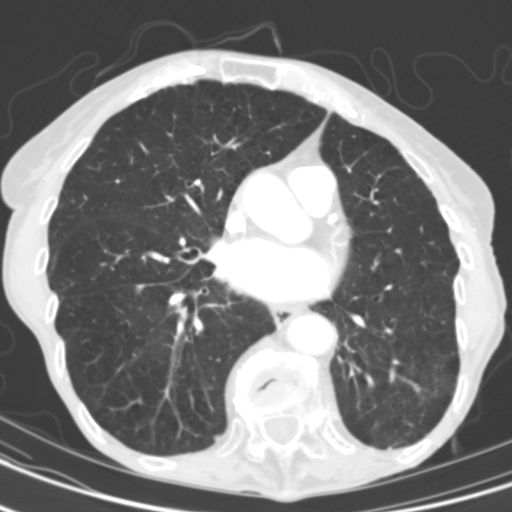
Axial chest CT slice 47 of 104 (counted from the lowest slice); tube voltage 130 kVp, convolution kernel B31s; slices 3.00 mm thick, image width 272 mm.
Pulmonary nodule outlined by two of the four readers; box left=137, top=285, right=142, bottom=293 (the union of the readers' outlines on this slice); longest diameter on this slice 4.6 mm on average over the two outlines (4.6 mm). The readers' prevailing ratings and who disagreed, for the whole nodule: texture split among the readers: 3/5 (part-solid) (one), 4/5 (one); margin split among the readers: 2/5 (one), 3/5 (one); sphericity split among the readers: 2/5 (one), 5/5 (round) (one); calcification absent, both readers agreeing; internal structure soft tissue from both readers; subtlety split among the readers: 3/5 (one), 4/5 (one); malignancy likelihood split among the readers: 1/5 (one), 3/5 (one). Scale key (1–5): texture non-solid→solid, margin indistinct→circumscribed, sphericity linear→round, subtlety extremely subtle→obvious, malignancy likelihood highly unlikely→highly suspicious of cancer. Box edges are in pixels from the top-left corner of the image.